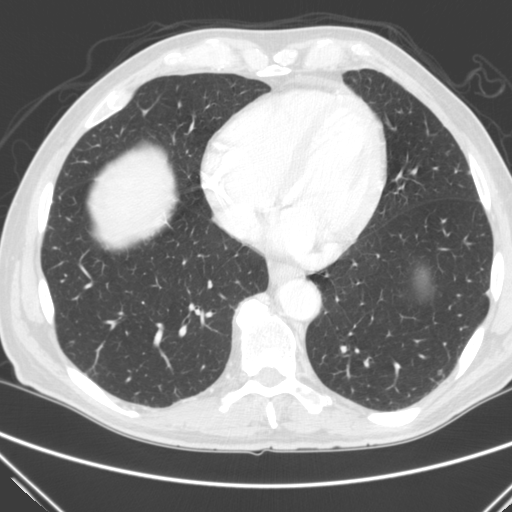
Chest CT, axial plane, 120 kVp, kernel C. Slice 85/290 from the bottom of the scan; thickness 2.00 mm; image width 349 mm.
Pulmonary nodule, outlined by one of the four readers. Box on this slice left=467, top=172, right=470, bottom=175, that reader's outline on this slice; longest diameter on this slice 2.9 mm. That reader's ratings, for the whole nodule: texture 5/5 (solid); margin 4/5; sphericity 4/5; calcification absent; internal structure soft tissue; subtlety 5/5; malignancy likelihood 3/5. Scale key (1–5): texture non-solid→solid, margin indistinct→circumscribed, sphericity linear→round, subtlety extremely subtle→obvious, malignancy likelihood highly unlikely→highly suspicious of cancer. Box edges are in pixels from the top-left corner of the image.